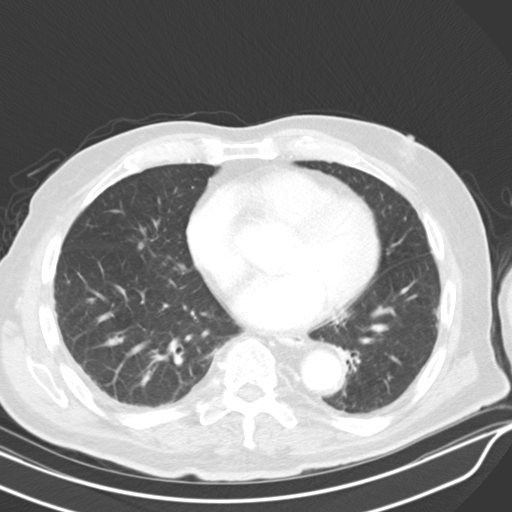
Chest CT, axial plane, 130 kVp, kernel B30s. Slice 222/319 from the bottom of the scan; thickness 4.00 mm; image width 373 mm.
Pulmonary nodule at left=138, top=242, right=144, bottom=250 (box = the union of the readers' outlines on this slice), outlined by three of the four readers; median longest diameter on this slice 6.3 mm (readers' outlines 5.5–6.3 mm). Median ratings and the readers' spread, for the whole nodule: texture 4/5 at the median of three readers, spread 2/5 to 5/5 (solid); margin 4/5 at the median of three readers, spread 2/5 to 4/5; sphericity 3/5 (ovoid) at the median of three readers, spread 2/5 to 4/5; calcification absent from all three readers; internal structure soft tissue from all three readers; median subtlety 4/5 (readers ranged 2–5); malignancy likelihood 2/5 at the median of three readers, spread 2–3. Scale key (1–5): texture non-solid→solid, margin indistinct→circumscribed, sphericity linear→round, subtlety extremely subtle→obvious, malignancy likelihood highly unlikely→highly suspicious of cancer. Box edges are in pixels from the top-left corner of the image.